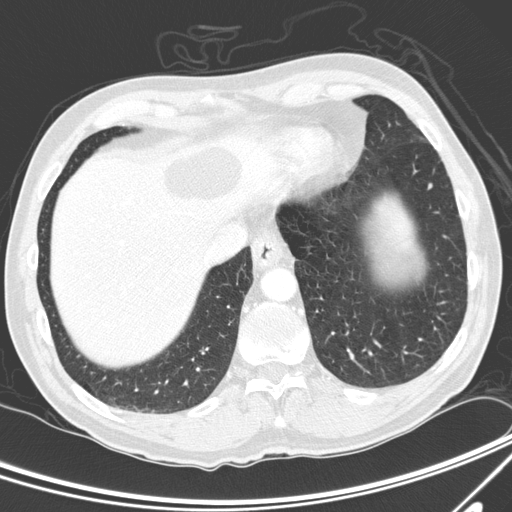
Axial slice 60 of 300 of a chest CT (slice 1 is the lowest), reconstructed with the D kernel at 120 kVp; 2.00 mm slice thickness and 347 mm image width.
Pulmonary nodule at left=428, top=183, right=432, bottom=189 (box = that reader's outline on this slice), outlined by one of the four readers; longest diameter on this slice 4.9 mm. That reader's ratings, for the whole nodule: texture 5/5 (solid); margin 4/5; sphericity 3/5 (ovoid); calcification absent; internal structure soft tissue; subtlety 4/5; malignancy likelihood 2/5. Scale key (1–5): texture non-solid→solid, margin indistinct→circumscribed, sphericity linear→round, subtlety extremely subtle→obvious, malignancy likelihood highly unlikely→highly suspicious of cancer. Box edges are in pixels from the top-left corner of the image.